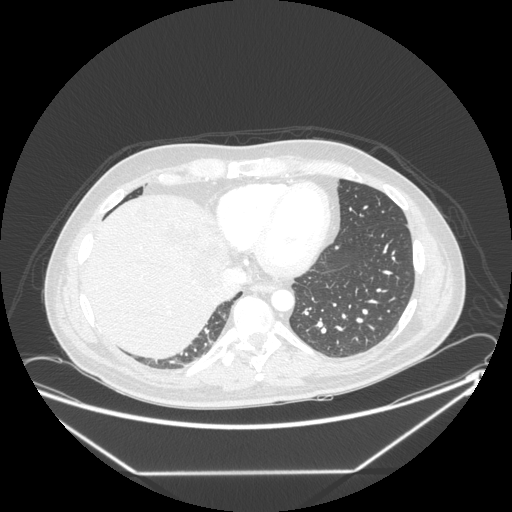
One axial slice (77 of 246, counting up from the lowest) of a chest CT acquired at 120 kVp with the STANDARD kernel; the image is 440 mm wide and the slice is 1.25 mm thick.
Pulmonary nodule, outlined by one of the four readers. Box on this slice left=335, top=246, right=339, bottom=250, that reader's outline on this slice; longest diameter on this slice 4.3 mm. That reader's ratings, for the whole nodule: texture 5/5 (solid); margin 5/5 (circumscribed); sphericity 5/5 (round); calcification absent; internal structure soft tissue; subtlety 1/5; malignancy likelihood 2/5. Scale key (1–5): texture non-solid→solid, margin indistinct→circumscribed, sphericity linear→round, subtlety extremely subtle→obvious, malignancy likelihood highly unlikely→highly suspicious of cancer. Box edges are in pixels from the top-left corner of the image.